Axial slice 233 of 273 of a chest CT (slice 1 is the lowest), reconstructed with the BONE kernel at 120 kVp; 1.25 mm slice thickness and 360 mm image width.
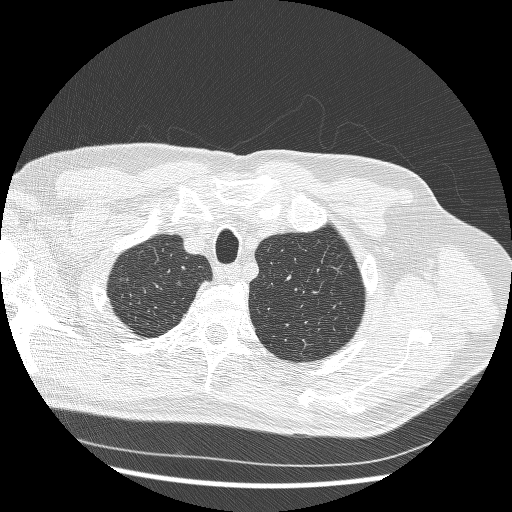
Pulmonary nodule at left=176, top=280, right=182, bottom=286 (box = that reader's outline on this slice), outlined by one of the four readers; longest diameter on this slice 5.1 mm. Ratings by that reader, for the whole nodule: texture 1/5 (non-solid); margin 1/5 (indistinct); sphericity 4/5; calcification absent; internal structure soft tissue; subtlety 1/5; malignancy likelihood 2/5. Scale key (1–5): texture non-solid→solid, margin indistinct→circumscribed, sphericity linear→round, subtlety extremely subtle→obvious, malignancy likelihood highly unlikely→highly suspicious of cancer. Box edges are in pixels from the top-left corner of the image.